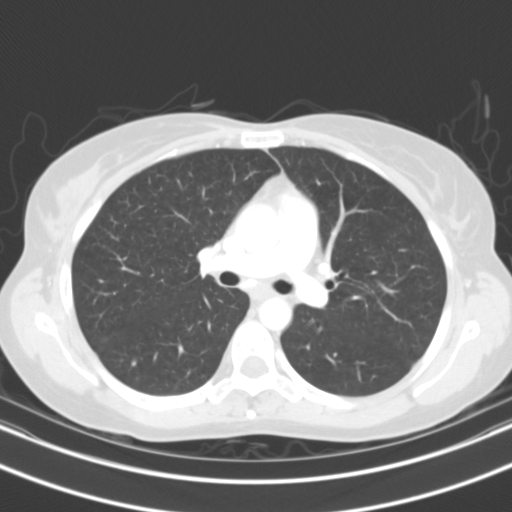
Chest CT, axial plane, 130 kVp, kernel B31s. Slice 70/108 from the bottom of the scan; thickness 3.00 mm; image width 322 mm.
Pulmonary nodule, outlined by three of the four readers, two of them on this slice. Box on this slice left=132, top=361, right=136, bottom=366, the union of the readers' outlines on this slice; the two outlines give a longest diameter on this slice between 3.7 and 4.0 mm. Ratings across the readers, for the whole nodule: texture 5/5 (solid), all three readers agreeing; margin 5/5 (circumscribed), all three readers agreeing; sphericity 5/5 (round) from all three readers; calcification solid calcification from all three readers; internal structure soft tissue, all three readers agreeing; subtlety 2–5/5 (the readers disagree); malignancy likelihood 1/5, all three readers agreeing. Scale key (1–5): texture non-solid→solid, margin indistinct→circumscribed, sphericity linear→round, subtlety extremely subtle→obvious, malignancy likelihood highly unlikely→highly suspicious of cancer. Box edges are in pixels from the top-left corner of the image.